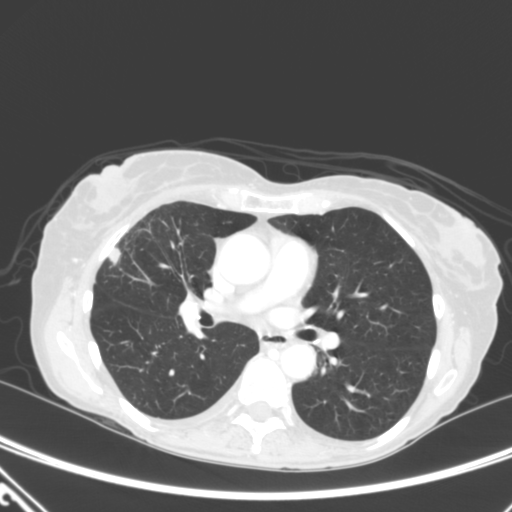
Chest CT, axial plane, 120 kVp, kernel B. Slice 184/320 from the bottom of the scan; thickness 2.00 mm; image width 339 mm.
Pulmonary nodule, outlined by all four readers. Box on this slice left=108, top=246, right=122, bottom=267, the union of the readers' outlines on this slice; median longest diameter on this slice 11.2 mm (readers' outlines 9.2–14.3 mm). Ratings, median across the readers with their spread, for the whole nodule: texture 5/5 (solid), all four readers agreeing; median margin 4/5 (readers ranged 3/5 to 5/5 (circumscribed)); median sphericity 3.5/5 (readers ranged 3/5 (ovoid) to 5/5 (round)); calcification absent, all four readers agreeing; internal structure soft tissue, all four readers agreeing; subtlety 5/5 from all four readers; median malignancy likelihood 4.5/5 (readers ranged 2–5). Scale key (1–5): texture non-solid→solid, margin indistinct→circumscribed, sphericity linear→round, subtlety extremely subtle→obvious, malignancy likelihood highly unlikely→highly suspicious of cancer. Box edges are in pixels from the top-left corner of the image.